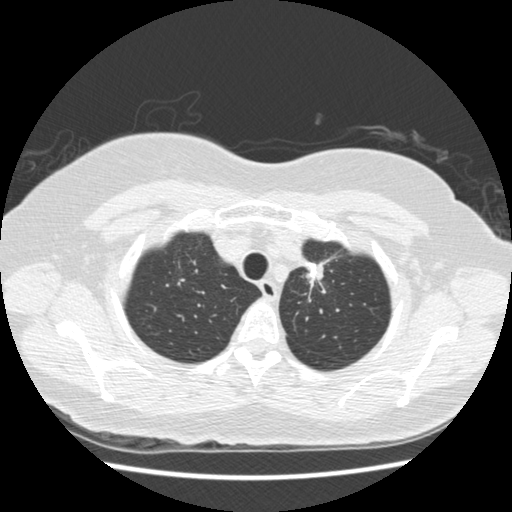
Slice 368/445 of a chest CT, counting up from the lowest; image width 330 mm, slice thickness 1.25 mm. Pulmonary nodule, outlined by one of the four readers. Box on this slice left=305, top=261, right=325, bottom=285, that reader's outline on this slice; longest diameter on this slice 16.8 mm. That reader's ratings, for the whole nodule: texture 5/5 (solid); margin 2/5; sphericity 2/5; calcification absent; internal structure soft tissue; subtlety 5/5; malignancy likelihood 4/5. Scale key (1–5): texture non-solid→solid, margin indistinct→circumscribed, sphericity linear→round, subtlety extremely subtle→obvious, malignancy likelihood highly unlikely→highly suspicious of cancer. Box edges are in pixels from the top-left corner of the image.
Tube voltage 120 kVp; convolution kernel STANDARD.